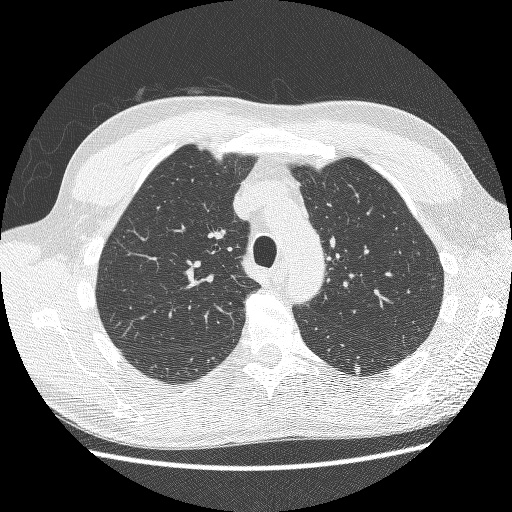
Axial chest CT slice 184 of 252 (counted from the lowest slice); 1.25 mm thick, image width 360 mm. Pulmonary nodule at left=352, top=364, right=360, bottom=375 (box = the union of the readers' outlines on this slice), outlined by all four readers; longest diameter on this slice 6.3–8.8 mm across the four outlines. Ratings across the readers, for the whole nodule: texture from 4/5 to 5/5 (solid) across the four readers; margin 4/5, all four readers agreeing; sphericity from 3/5 (ovoid) to 4/5 across the four readers; calcification absent from all four readers; internal structure soft tissue, all four readers agreeing; subtlety 3–5/5 (the readers disagree); malignancy likelihood 3–4/5 (the readers disagree). Scale key (1–5): texture non-solid→solid, margin indistinct→circumscribed, sphericity linear→round, subtlety extremely subtle→obvious, malignancy likelihood highly unlikely→highly suspicious of cancer. Box edges are in pixels from the top-left corner of the image.
Scan settings: 120 kVp, BONE reconstruction kernel.